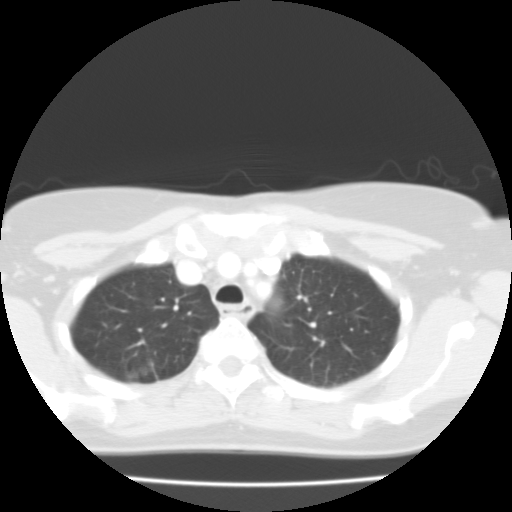
This is axial slice 77 of 99 (slice 1 is the lowest) of a chest CT; the image is 300 mm wide and the slice is 3.00 mm thick. Pulmonary nodule outlined by all four readers, one of them on this slice; box left=138, top=366, right=148, bottom=375 (the one reader's outline on this slice); longest diameter on this slice 6.6 mm. Ratings, by the readers' most common answer with dissent counted, for the whole nodule: texture 5/5 (solid), all four readers agreeing; most readers (three of four) put margin at 4/5, others 5/5 (circumscribed) (one); sphericity split among the readers: 4/5 (two), 5/5 (round) (two); calcification absent from all four readers; internal structure soft tissue, all four readers agreeing; most readers (three of four) put subtlety at 5/5, others 3/5 (one); malignancy likelihood 5/5 by two of four readers; the rest gave 2/5 (one), 3/5 (one). Scale key (1–5): texture non-solid→solid, margin indistinct→circumscribed, sphericity linear→round, subtlety extremely subtle→obvious, malignancy likelihood highly unlikely→highly suspicious of cancer. Box edges are in pixels from the top-left corner of the image.
Acquired at 135 kVp and reconstructed with the FC01 kernel.